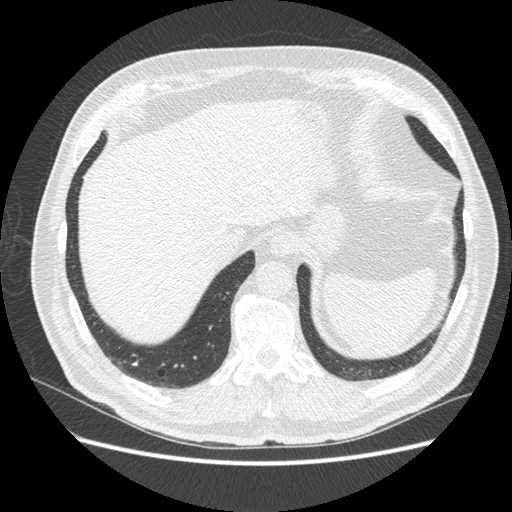
Slice 113/503 of a chest CT, counting up from the lowest; image width 380 mm, slice thickness 1.25 mm. Pulmonary nodule at left=132, top=362, right=137, bottom=366 (box = that reader's outline on this slice), outlined by one of the four readers; longest diameter on this slice 4.3 mm. That reader's ratings, for the whole nodule: texture 5/5 (solid); margin 5/5 (circumscribed); sphericity 3/5 (ovoid); calcification solid calcification; internal structure soft tissue; subtlety 3/5; malignancy likelihood 1/5. Scale key (1–5): texture non-solid→solid, margin indistinct→circumscribed, sphericity linear→round, subtlety extremely subtle→obvious, malignancy likelihood highly unlikely→highly suspicious of cancer. Box edges are in pixels from the top-left corner of the image.
Acquired at 120 kVp and reconstructed with the STANDARD kernel.